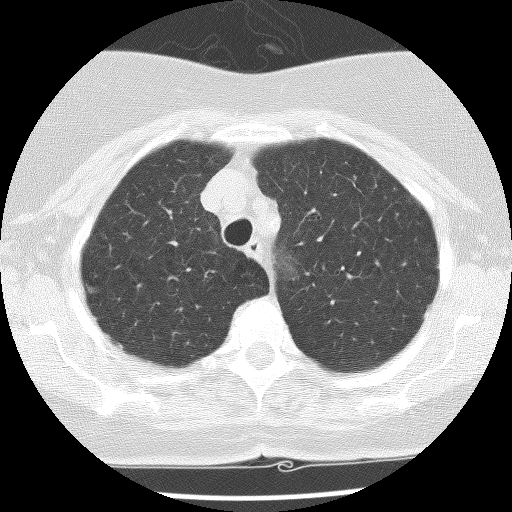
This is axial slice 84 of 103 (slice 1 is the lowest) of a chest CT; the image is 289 mm wide and the slice is 2.50 mm thick. Pulmonary nodule at left=88, top=286, right=97, bottom=292 (box = the union of the readers' outlines on this slice), outlined by two of the four readers; median longest diameter on this slice 4.8 mm (readers' outlines 3.8–5.8 mm). Ratings, median across the readers with their spread, for the whole nodule: median texture 2/5 (readers ranged 1/5 (non-solid) to 3/5 (part-solid)); margin 2/5 from both readers; sphericity 3/5 (ovoid), both readers agreeing; calcification absent from both readers; internal structure soft tissue, both readers agreeing; subtlety 2.5/5 at the median of two readers, spread 2–3; malignancy likelihood 2/5 at the median of two readers, spread 1–3. Scale key (1–5): texture non-solid→solid, margin indistinct→circumscribed, sphericity linear→round, subtlety extremely subtle→obvious, malignancy likelihood highly unlikely→highly suspicious of cancer. Box edges are in pixels from the top-left corner of the image.
Scan settings: 140 kVp, BONE reconstruction kernel.